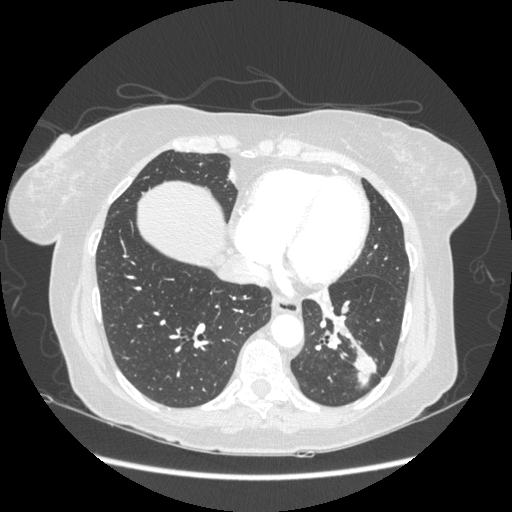
This is axial slice 77 of 230 (slice 1 is the lowest) of a chest CT; the image is 380 mm wide and the slice is 1.25 mm thick. Pulmonary nodule outlined by all four readers; box left=352, top=346, right=377, bottom=388 (the union of the readers' outlines on this slice); longest diameter on this slice 26.6 mm on average over the four outlines (17.2–30.9 mm). Ratings, by the readers' most common answer with dissent counted, for the whole nodule: texture 5/5 (solid) from all four readers; margin 4/5 by two of four readers; the rest gave 3/5 (one), 5/5 (circumscribed) (one); most readers (three of four) put sphericity at 3/5 (ovoid), others 5/5 (round) (one); calcification absent, all four readers agreeing; internal structure soft tissue, all four readers agreeing; subtlety 5/5, all four readers agreeing; most readers (three of four) put malignancy likelihood at 5/5, others 3/5 (one). Scale key (1–5): texture non-solid→solid, margin indistinct→circumscribed, sphericity linear→round, subtlety extremely subtle→obvious, malignancy likelihood highly unlikely→highly suspicious of cancer. Box edges are in pixels from the top-left corner of the image.
Tube voltage 120 kVp; convolution kernel STANDARD.